Axial slice 205 of 248 of a chest CT (slice 1 is the lowest), reconstructed with the D kernel at 120 kVp; 2.00 mm slice thickness and 324 mm image width.
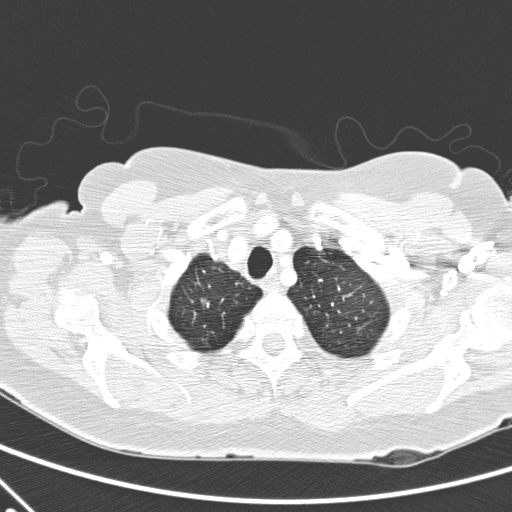
Pulmonary nodule at left=200, top=298, right=210, bottom=307 (box = that reader's outline on this slice), outlined by one of the four readers; longest diameter on this slice 7.6 mm. Ratings by that reader, for the whole nodule: texture 3/5 (part-solid); margin 4/5; sphericity 2/5; calcification absent; internal structure soft tissue; subtlety 5/5; malignancy likelihood 4/5. Scale key (1–5): texture non-solid→solid, margin indistinct→circumscribed, sphericity linear→round, subtlety extremely subtle→obvious, malignancy likelihood highly unlikely→highly suspicious of cancer. Box edges are in pixels from the top-left corner of the image.